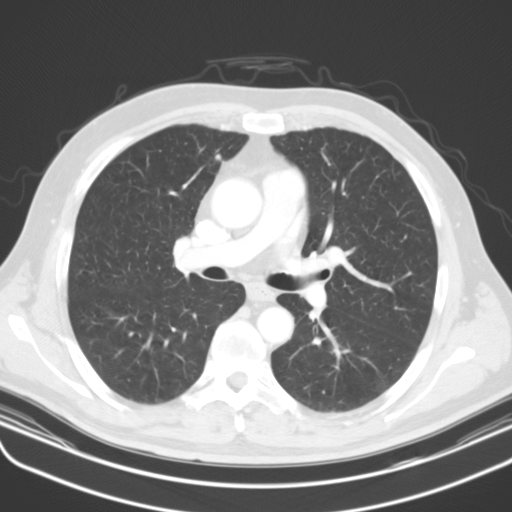
Axial chest CT slice 92 of 134 (counted from the lowest slice); tube voltage 130 kVp, convolution kernel B31s; slices 3.00 mm thick, image width 366 mm.
Pulmonary nodule outlined by one of the four readers; box left=215, top=154, right=221, bottom=160 (that reader's outline on this slice); longest diameter on this slice 5.6 mm. That reader's ratings, for the whole nodule: texture 4/5; margin 3/5; sphericity 3/5 (ovoid); calcification absent; internal structure soft tissue; subtlety 3/5; malignancy likelihood 2/5. Scale key (1–5): texture non-solid→solid, margin indistinct→circumscribed, sphericity linear→round, subtlety extremely subtle→obvious, malignancy likelihood highly unlikely→highly suspicious of cancer. Box edges are in pixels from the top-left corner of the image.